Axial chest CT slice 514 of 590 (counted from the lowest slice); tube voltage 120 kVp, convolution kernel B; slices 0.90 mm thick, image width 321 mm.
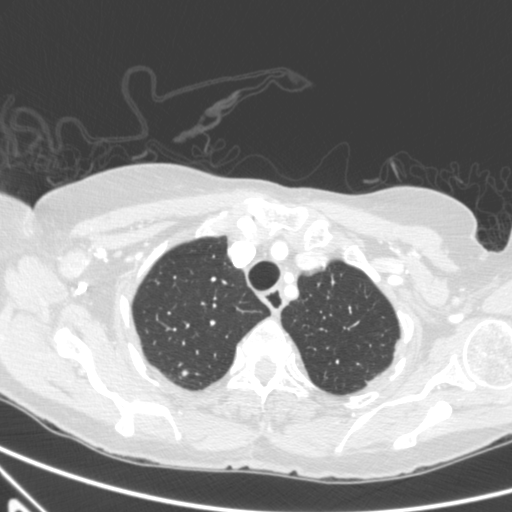
Pulmonary nodule at left=181, top=370, right=188, bottom=376 (box = the union of the readers' outlines on this slice), outlined by three of the four readers; longest diameter on this slice 4.6 mm on average over the three outlines (4.5–4.9 mm). The readers' prevailing ratings and who disagreed, for the whole nodule: texture 4/5 by two of three readers; the rest gave 5/5 (solid) (one); margin split among the readers: 3/5 (one), 4/5 (one), 5/5 (circumscribed) (one); sphericity split among the readers: 3/5 (ovoid) (one), 4/5 (one), 5/5 (round) (one); calcification absent, all three readers agreeing; internal structure soft tissue from all three readers; subtlety 3/5, all three readers agreeing; most readers (two of three) put malignancy likelihood at 3/5, others 2/5 (one). Scale key (1–5): texture non-solid→solid, margin indistinct→circumscribed, sphericity linear→round, subtlety extremely subtle→obvious, malignancy likelihood highly unlikely→highly suspicious of cancer. Box edges are in pixels from the top-left corner of the image.